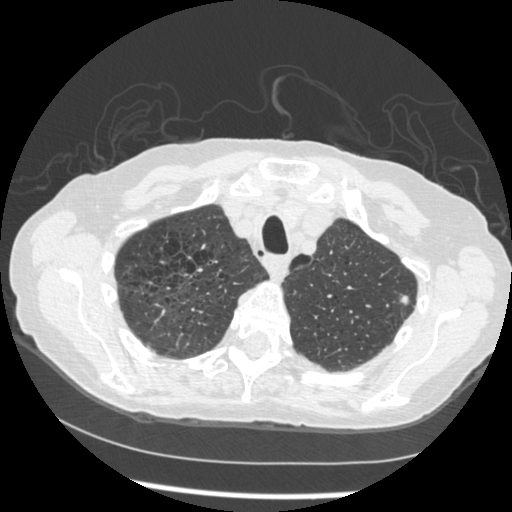
One axial slice (384 of 461, counting up from the lowest) of a chest CT acquired at 120 kVp with the STANDARD kernel; the image is 330 mm wide and the slice is 1.25 mm thick.
Pulmonary nodule at left=398, top=295, right=410, bottom=306 (box = the union of the readers' outlines on this slice), outlined by all four readers; longest diameter on this slice 5.8–8.2 mm across the four outlines. Ratings across the readers, for the whole nodule: texture from 3/5 (part-solid) to 5/5 (solid) across the four readers; margin from 2/5 to 5/5 (circumscribed) across the four readers; sphericity from 2/5 to 5/5 (round) across the four readers; calcification absent from all four readers; internal structure soft tissue from all four readers; subtlety rated between 3 and 5 out of 5 by the four readers; malignancy likelihood from 2/5 to 4/5 across the four readers. Scale key (1–5): texture non-solid→solid, margin indistinct→circumscribed, sphericity linear→round, subtlety extremely subtle→obvious, malignancy likelihood highly unlikely→highly suspicious of cancer. Box edges are in pixels from the top-left corner of the image.